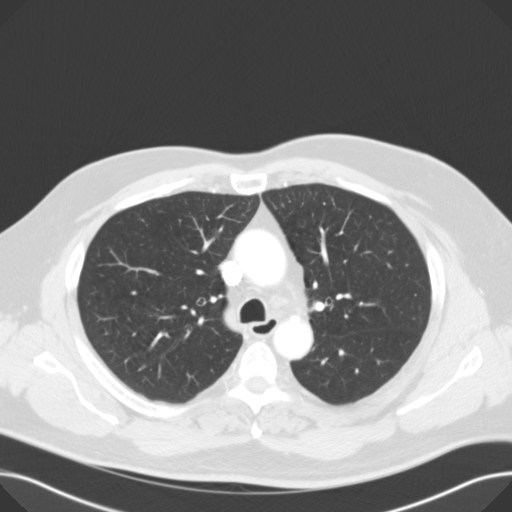
Axial chest CT slice 88 of 125 (counted from the lowest slice); 3.00 mm thick, image width 374 mm. None of the four readers outlined a nodule of 3 mm or more on this slice.
Acquired at 120 kVp and reconstructed with the B31f kernel.